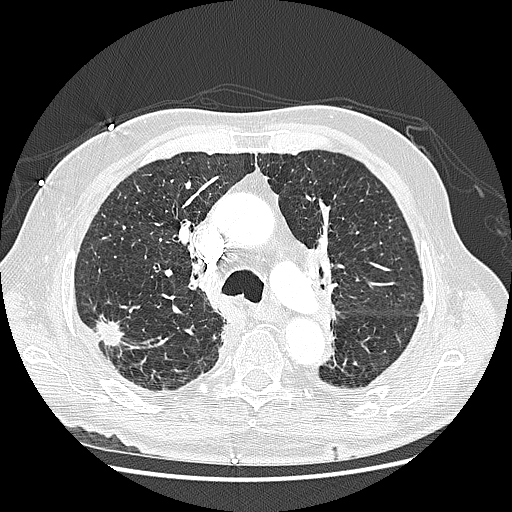
Axial slice 173 of 242 of a chest CT (slice 1 is the lowest), reconstructed with the LUNG kernel at 120 kVp; 1.25 mm slice thickness and 360 mm image width.
Pulmonary nodule at left=91, top=316, right=124, bottom=347 (box = the union of the readers' outlines on this slice), outlined by three of the four readers; longest diameter on this slice 22.5 mm on average over the three outlines (22.1–22.8 mm). Ratings, by the readers' most common answer with dissent counted, for the whole nodule: texture 5/5 (solid), all three readers agreeing; margin split among the readers: 3/5 (one), 4/5 (one), 5/5 (circumscribed) (one); most readers (two of three) put sphericity at 4/5, others 3/5 (ovoid) (one); calcification absent from all three readers; internal structure soft tissue, all three readers agreeing; subtlety 5/5 by two of three readers; the rest gave 4/5 (one); most readers (two of three) put malignancy likelihood at 5/5, others 4/5 (one). Scale key (1–5): texture non-solid→solid, margin indistinct→circumscribed, sphericity linear→round, subtlety extremely subtle→obvious, malignancy likelihood highly unlikely→highly suspicious of cancer. Box edges are in pixels from the top-left corner of the image.